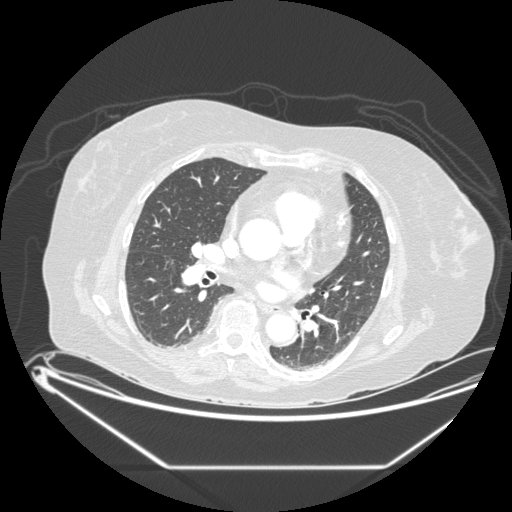
Axial slice 99 of 197 of a chest CT (slice 1 is the lowest), reconstructed with the STANDARD kernel at 120 kVp; 1.25 mm slice thickness and 440 mm image width.
Pulmonary nodule, outlined by all four readers, one of them on this slice. Box on this slice left=178, top=205, right=181, bottom=212, the one reader's outline on this slice; longest diameter on this slice 6.5 mm. Ratings, by the readers' most common answer with dissent counted, for the whole nodule: texture 5/5 (solid), all four readers agreeing; margin 5/5 (circumscribed) by three of four readers; the rest gave 3/5 (one); sphericity 3/5 (ovoid) by two of four readers; the rest gave 4/5 (one), 5/5 (round) (one); calcification absent from all four readers; internal structure soft tissue from all four readers; subtlety 5/5 by two of four readers; the rest gave 3/5 (one), 4/5 (one); malignancy likelihood 3/5 by two of four readers; the rest gave 2/5 (one), 4/5 (one). Scale key (1–5): texture non-solid→solid, margin indistinct→circumscribed, sphericity linear→round, subtlety extremely subtle→obvious, malignancy likelihood highly unlikely→highly suspicious of cancer. Box edges are in pixels from the top-left corner of the image.